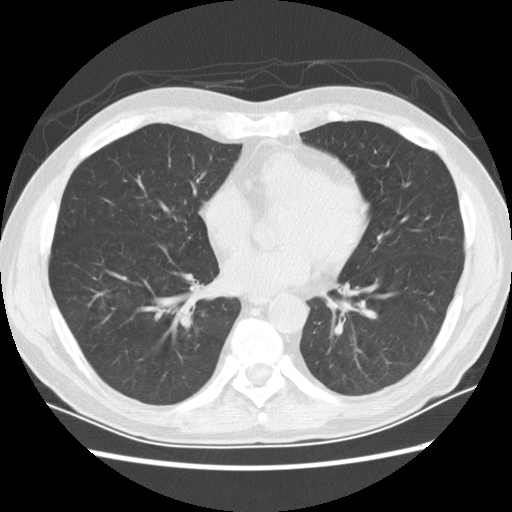
Slice 63/154 of a chest CT, counting up from the lowest; image width 350 mm, slice thickness 2.50 mm. Pulmonary nodule, outlined by all four readers. Box on this slice left=200, top=311, right=206, bottom=317, the union of the readers' outlines on this slice; the four outlines give a longest diameter on this slice between 1.9 and 4.6 mm. Ratings across the readers, for the whole nodule: texture from 1/5 (non-solid) to 3/5 (part-solid) across the four readers; margin from 2/5 to 4/5 across the four readers; sphericity from 4/5 to 5/5 (round) across the four readers; calcification absent from all four readers; internal structure soft tissue from all four readers; subtlety rated between 2 and 5 out of 5 by the four readers; malignancy likelihood from 2/5 to 5/5 across the four readers. Scale key (1–5): texture non-solid→solid, margin indistinct→circumscribed, sphericity linear→round, subtlety extremely subtle→obvious, malignancy likelihood highly unlikely→highly suspicious of cancer. Box edges are in pixels from the top-left corner of the image.
Scan settings: 120 kVp, STANDARD reconstruction kernel.